Chest CT, axial plane, 120 kVp, kernel B45f. Slice 146/301 from the bottom of the scan; thickness 1.00 mm; image width 280 mm.
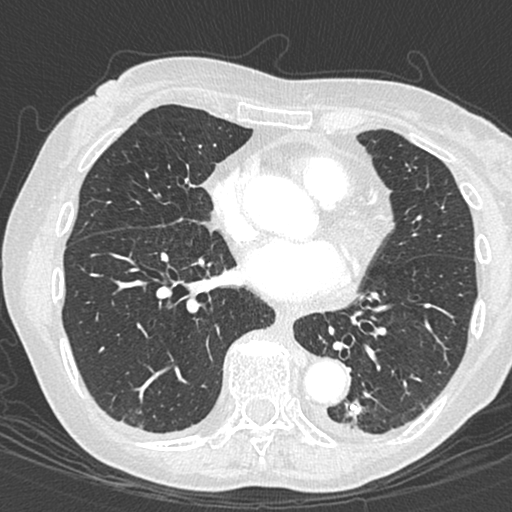
Pulmonary nodule, outlined by three of the four readers. Box on this slice left=346, top=400, right=363, bottom=420, the union of the readers' outlines on this slice; median longest diameter on this slice 7.8 mm (readers' outlines 4.2–11.1 mm). Ratings, median across the readers with their spread, for the whole nodule: texture 5/5 (solid), all three readers agreeing; margin 5/5 (circumscribed) at the median of three readers, spread 3/5 to 5/5 (circumscribed); sphericity 4/5 at the median of three readers, spread 3/5 (ovoid) to 5/5 (round); calcification: solid calcification (two), central calcification (one); internal structure soft tissue, all three readers agreeing; median subtlety 5/5 (readers ranged 4–5); malignancy likelihood 1/5 from all three readers. Scale key (1–5): texture non-solid→solid, margin indistinct→circumscribed, sphericity linear→round, subtlety extremely subtle→obvious, malignancy likelihood highly unlikely→highly suspicious of cancer. Box edges are in pixels from the top-left corner of the image.